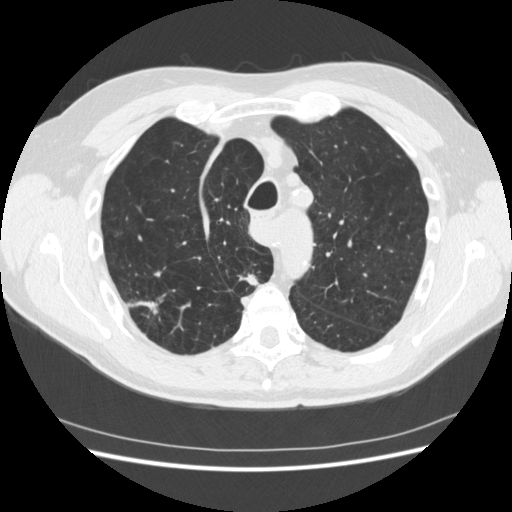
Slice 344/481 of a chest CT, counting up from the lowest; image width 360 mm, slice thickness 1.25 mm. Two pulmonary nodules on this slice, listed from the image's left to its right. (1) Pulmonary nodule, outlined by all four readers. Box on this slice left=127, top=293, right=168, bottom=317, the union of the readers' outlines on this slice; median longest diameter on this slice 20.6 mm (readers' outlines 8.8–30.0 mm). Median ratings and the readers' spread, for the whole nodule: median texture 5/5 (solid) (readers ranged 4/5 to 5/5 (solid)); median margin 2.5/5 (readers ranged 1/5 (indistinct) to 4/5); median sphericity 3.5/5 (readers ranged 2/5 to 5/5 (round)); calcification absent, all four readers agreeing; internal structure soft tissue from all four readers; subtlety 5/5, all four readers agreeing; median malignancy likelihood 5/5 (readers ranged 4–5). (2) Pulmonary nodule, outlined by three of the four readers. Box on this slice left=239, top=274, right=258, bottom=286, the union of the readers' outlines on this slice; longest diameter on this slice 8.9–15.1 mm across the three outlines. The readers' ratings, as ranges where they differ, for the whole nodule: texture 5/5 (solid) from all three readers; margin from 1/5 (indistinct) to 4/5 across the three readers; sphericity from 2/5 to 3/5 (ovoid) across the three readers; calcification absent from all three readers; internal structure soft tissue from all three readers; subtlety rated between 4 and 5 out of 5 by the three readers; malignancy likelihood 3–5/5 (the readers disagree). Scale key (1–5): texture non-solid→solid, margin indistinct→circumscribed, sphericity linear→round, subtlety extremely subtle→obvious, malignancy likelihood highly unlikely→highly suspicious of cancer. Box edges are in pixels from the top-left corner of the image.
Tube voltage 120 kVp; convolution kernel STANDARD.